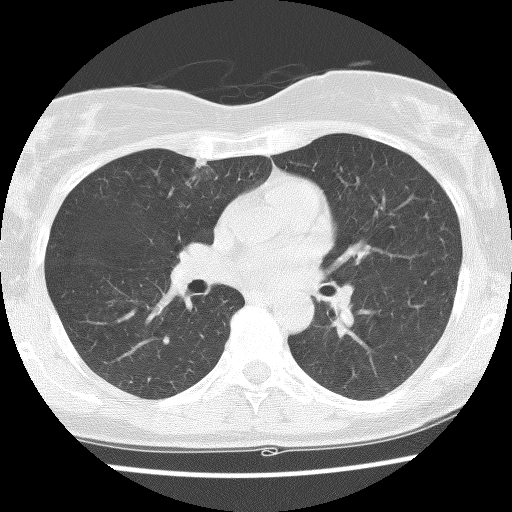
One axial slice (72 of 127, counting up from the lowest) of a chest CT acquired at 140 kVp with the BONE kernel; the image is 300 mm wide and the slice is 2.50 mm thick.
Pulmonary nodule, outlined by one of the four readers. Box on this slice left=190, top=160, right=216, bottom=179, that reader's outline on this slice; longest diameter on this slice 15.3 mm. That reader's ratings, for the whole nodule: texture 3/5 (part-solid); margin 2/5; sphericity 2/5; calcification absent; internal structure soft tissue; subtlety 4/5; malignancy likelihood 2/5. Scale key (1–5): texture non-solid→solid, margin indistinct→circumscribed, sphericity linear→round, subtlety extremely subtle→obvious, malignancy likelihood highly unlikely→highly suspicious of cancer. Box edges are in pixels from the top-left corner of the image.